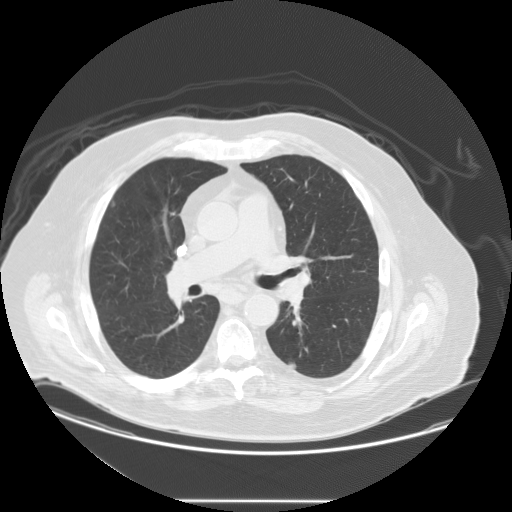
Axial chest CT slice 83 of 133 (counted from the lowest slice); tube voltage 120 kVp, convolution kernel STANDARD; slices 2.50 mm thick, image width 440 mm.
Two pulmonary nodules are outlined on this slice; from the image's left to its right: (1) Pulmonary nodule, outlined by two of the four readers, one of them on this slice. Box on this slice left=111, top=200, right=115, bottom=207, the one reader's outline on this slice; longest diameter on this slice 6.3 mm. Ratings, by the readers' most common answer with dissent counted, for the whole nodule: texture split among the readers: 3/5 (part-solid) (one), 5/5 (solid) (one); margin split among the readers: 3/5 (one), 4/5 (one); sphericity split among the readers: 2/5 (one), 3/5 (ovoid) (one); calcification absent from both readers; internal structure soft tissue from both readers; subtlety split among the readers: 1/5 (one), 2/5 (one); malignancy likelihood split among the readers: 2/5 (one), 3/5 (one). (2) Pulmonary nodule outlined by three of the four readers; box left=287, top=362, right=297, bottom=370 (the union of the readers' outlines on this slice); longest diameter on this slice 6.9–9.0 mm across the three outlines. Ratings across the readers, for the whole nodule: texture from 4/5 to 5/5 (solid) across the three readers; margin from 4/5 to 5/5 (circumscribed) across the three readers; sphericity from 2/5 to 3/5 (ovoid) across the three readers; calcification absent, all three readers agreeing; internal structure soft tissue from all three readers; subtlety from 2/5 to 3/5 across the three readers; malignancy likelihood 2–3/5 (the readers disagree). Scale key (1–5): texture non-solid→solid, margin indistinct→circumscribed, sphericity linear→round, subtlety extremely subtle→obvious, malignancy likelihood highly unlikely→highly suspicious of cancer. Box edges are in pixels from the top-left corner of the image.